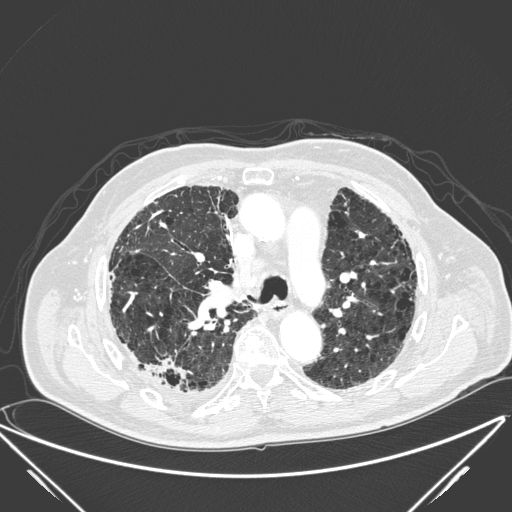
Axial chest CT slice 152 of 278 (counted from the lowest slice); tube voltage 120 kVp, convolution kernel D; slices 1.00 mm thick, image width 416 mm.
Pulmonary nodule, outlined by all four readers, three of them on this slice. Box on this slice left=146, top=356, right=192, bottom=379, the union of the readers' outlines on this slice; longest diameter on this slice 25.9 mm on average over the three outlines (5.9–38.1 mm). The readers' prevailing ratings and who disagreed, for the whole nodule: texture 5/5 (solid) from all four readers; margin split among the readers: 1/5 (indistinct) (one), 2/5 (one), 3/5 (one), 5/5 (circumscribed) (one); most readers (three of four) put sphericity at 2/5, others 5/5 (round) (one); calcification absent from all four readers; internal structure soft tissue, all four readers agreeing; subtlety split among the readers: 4/5 (two), 5/5 (two); malignancy likelihood 5/5 by two of four readers; the rest gave 3/5 (one), 4/5 (one). Scale key (1–5): texture non-solid→solid, margin indistinct→circumscribed, sphericity linear→round, subtlety extremely subtle→obvious, malignancy likelihood highly unlikely→highly suspicious of cancer. Box edges are in pixels from the top-left corner of the image.